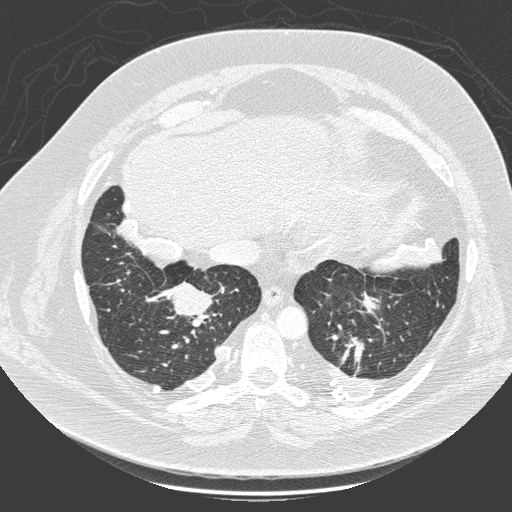
Axial chest CT slice 69 of 280 (counted from the lowest slice); 1.00 mm thick, image width 410 mm. Pulmonary nodule at left=167, top=282, right=212, bottom=317 (box = that reader's outline on this slice), outlined by one of the four readers; longest diameter on this slice 36.7 mm. Ratings by that reader, for the whole nodule: texture 5/5 (solid); margin 4/5; sphericity 5/5 (round); calcification non-central calcification; internal structure soft tissue; subtlety 5/5; malignancy likelihood 5/5. Scale key (1–5): texture non-solid→solid, margin indistinct→circumscribed, sphericity linear→round, subtlety extremely subtle→obvious, malignancy likelihood highly unlikely→highly suspicious of cancer. Box edges are in pixels from the top-left corner of the image.
Scan settings: 140 kVp, D reconstruction kernel.